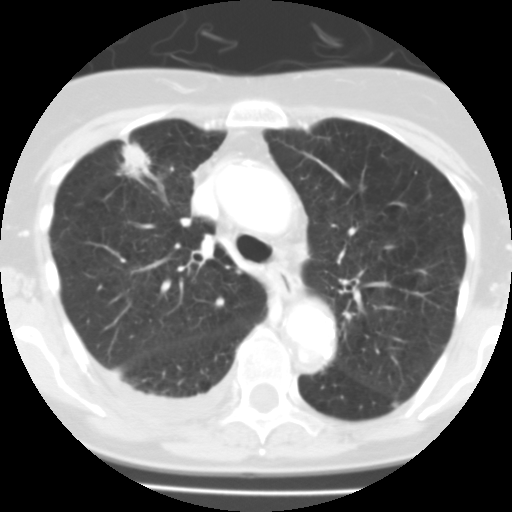
Axial chest CT slice 69 of 100 (counted from the lowest slice); tube voltage 135 kVp, convolution kernel FC01; slices 3.00 mm thick, image width 276 mm.
Pulmonary nodule outlined by all four readers; box left=113, top=140, right=156, bottom=189 (the union of the readers' outlines on this slice); longest diameter on this slice 16.3–28.5 mm across the four outlines. Ratings across the readers, for the whole nodule: texture from 4/5 to 5/5 (solid) across the four readers; margin from 1/5 (indistinct) to 4/5 across the four readers; sphericity from 3/5 (ovoid) to 5/5 (round) across the four readers; calcification absent from all four readers; internal structure soft tissue, all four readers agreeing; subtlety 5/5, all four readers agreeing; malignancy likelihood rated between 4 and 5 out of 5 by the four readers. Scale key (1–5): texture non-solid→solid, margin indistinct→circumscribed, sphericity linear→round, subtlety extremely subtle→obvious, malignancy likelihood highly unlikely→highly suspicious of cancer. Box edges are in pixels from the top-left corner of the image.